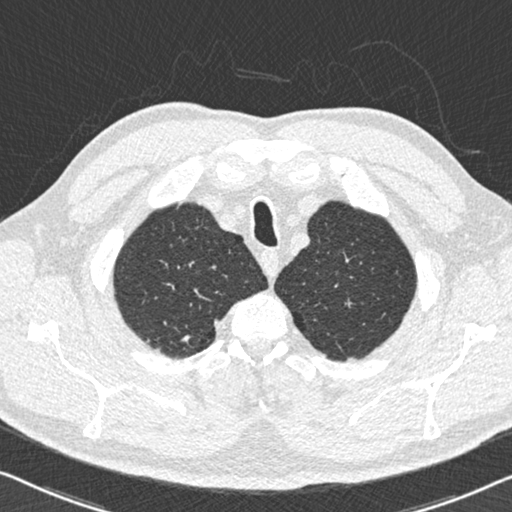
Slice 505/558 of a chest CT, counting up from the lowest; image width 332 mm, slice thickness 0.75 mm. Pulmonary nodule, outlined by all four readers. Box on this slice left=180, top=334, right=191, bottom=344, the union of the readers' outlines on this slice; longest diameter on this slice 6.0 mm on average over the four outlines (4.7–7.8 mm). The readers' prevailing ratings and who disagreed, for the whole nodule: most readers (three of four) put texture at 5/5 (solid), others 4/5 (one); margin split among the readers: 4/5 (two), 5/5 (circumscribed) (two); sphericity 3/5 (ovoid) by two of four readers; the rest gave 2/5 (one), 5/5 (round) (one); calcification absent by three of four readers, solid calcification (one); internal structure soft tissue from all four readers; subtlety 3/5 by two of four readers; the rest gave 4/5 (one), 5/5 (one); malignancy likelihood 2/5 by two of four readers; the rest gave 1/5 (one), 3/5 (one). Scale key (1–5): texture non-solid→solid, margin indistinct→circumscribed, sphericity linear→round, subtlety extremely subtle→obvious, malignancy likelihood highly unlikely→highly suspicious of cancer. Box edges are in pixels from the top-left corner of the image.
Scan settings: 120 kVp, B30f reconstruction kernel.